One axial slice (215 of 368, counting up from the lowest) of a chest CT acquired at 120 kVp with the B70f kernel; the image is 319 mm wide and the slice is 2.00 mm thick.
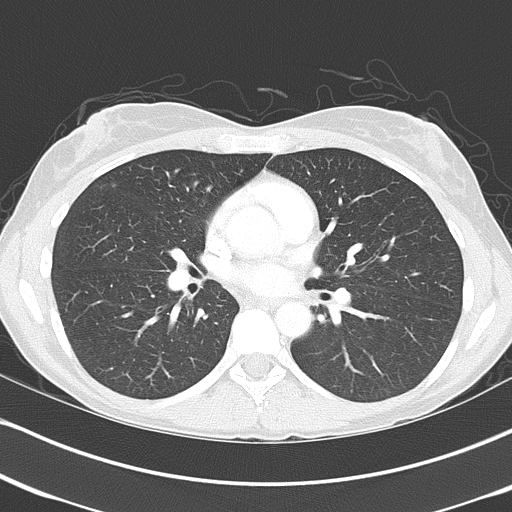
Pulmonary nodule outlined by all four readers, two of them on this slice; box left=112, top=185, right=115, bottom=187 (the union of the readers' outlines on this slice); longest diameter on this slice 1.4–2.2 mm across the two outlines. Ratings across the readers, for the whole nodule: texture from 3/5 (part-solid) to 5/5 (solid) across the four readers; margin from 2/5 to 4/5 across the four readers; sphericity 3/5 (ovoid) from all four readers; calcification absent from all four readers; internal structure soft tissue, all four readers agreeing; subtlety 3–5/5 (the readers disagree); malignancy likelihood 2–3/5 (the readers disagree). Scale key (1–5): texture non-solid→solid, margin indistinct→circumscribed, sphericity linear→round, subtlety extremely subtle→obvious, malignancy likelihood highly unlikely→highly suspicious of cancer. Box edges are in pixels from the top-left corner of the image.